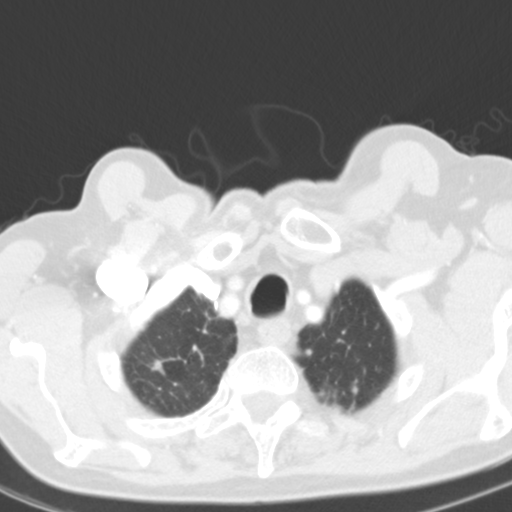
Axial chest CT slice 112 of 127 (counted from the lowest slice); 3.00 mm thick, image width 275 mm. Pulmonary nodule, outlined by one of the four readers. Box on this slice left=151, top=360, right=164, bottom=374, that reader's outline on this slice; longest diameter on this slice 8.4 mm. Ratings by that reader, for the whole nodule: texture 5/5 (solid); margin 3/5; sphericity 2/5; calcification absent; internal structure soft tissue; subtlety 4/5; malignancy likelihood 3/5. Scale key (1–5): texture non-solid→solid, margin indistinct→circumscribed, sphericity linear→round, subtlety extremely subtle→obvious, malignancy likelihood highly unlikely→highly suspicious of cancer. Box edges are in pixels from the top-left corner of the image.
Acquired at 120 kVp and reconstructed with the B31f kernel.